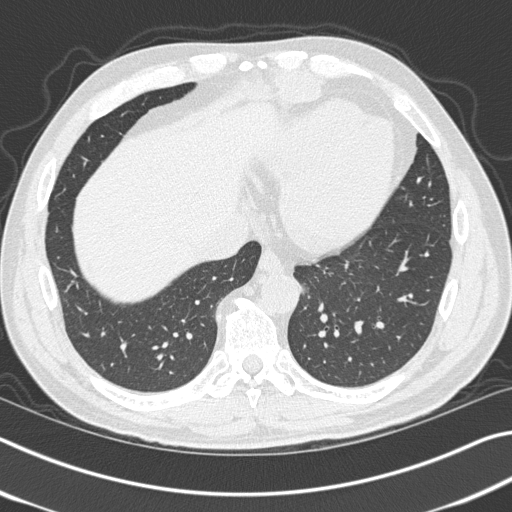
Chest CT, axial plane, 120 kVp, kernel B45f. Slice 124/327 from the bottom of the scan; thickness 1.00 mm; image width 340 mm.
Pulmonary nodule, outlined by three of the four readers, two of them on this slice. Box on this slice left=299, top=282, right=310, bottom=295, the union of the readers' outlines on this slice; longest diameter on this slice 7.5 mm on average over the two outlines (5.5–9.5 mm). The readers' prevailing ratings and who disagreed, for the whole nodule: texture 5/5 (solid) from all three readers; most readers (two of three) put margin at 5/5 (circumscribed), others 4/5 (one); sphericity split among the readers: 3/5 (ovoid) (one), 4/5 (one), 5/5 (round) (one); calcification absent, all three readers agreeing; internal structure soft tissue, all three readers agreeing; subtlety split among the readers: 1/5 (one), 3/5 (one), 4/5 (one); malignancy likelihood 4/5 by two of three readers; the rest gave 2/5 (one). Scale key (1–5): texture non-solid→solid, margin indistinct→circumscribed, sphericity linear→round, subtlety extremely subtle→obvious, malignancy likelihood highly unlikely→highly suspicious of cancer. Box edges are in pixels from the top-left corner of the image.